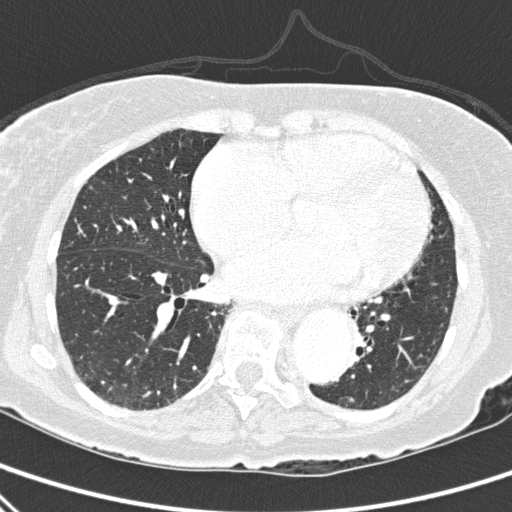
Axial chest CT slice 128 of 310 (counted from the lowest slice); tube voltage 120 kVp, convolution kernel D; slices 1.00 mm thick, image width 329 mm.
Pulmonary nodule at left=347, top=397, right=354, bottom=403 (box = the union of the readers' outlines on this slice), outlined by three of the four readers; the three outlines give a longest diameter on this slice between 3.5 and 4.1 mm. Ratings across the readers, for the whole nodule: texture 5/5 (solid), all three readers agreeing; margin from 4/5 to 5/5 (circumscribed) across the three readers; sphericity from 2/5 to 4/5 across the three readers; calcification absent, all three readers agreeing; internal structure soft tissue, all three readers agreeing; subtlety from 3/5 to 5/5 across the three readers; malignancy likelihood rated between 2 and 3 out of 5 by the three readers. Scale key (1–5): texture non-solid→solid, margin indistinct→circumscribed, sphericity linear→round, subtlety extremely subtle→obvious, malignancy likelihood highly unlikely→highly suspicious of cancer. Box edges are in pixels from the top-left corner of the image.